Axial slice 112 of 152 of a chest CT (slice 1 is the lowest), reconstructed with the STANDARD kernel at 120 kVp; 2.50 mm slice thickness and 400 mm image width.
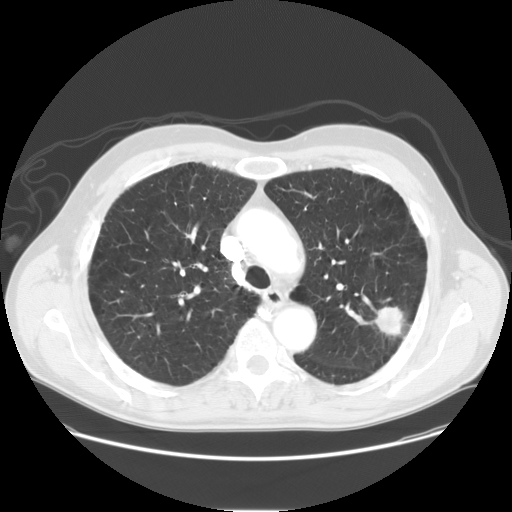
Pulmonary nodule, outlined by all four readers. Box on this slice left=372, top=306, right=405, bottom=338, the union of the readers' outlines on this slice; the four outlines give a longest diameter on this slice between 24.4 and 27.2 mm. The readers' ratings, as ranges where they differ, for the whole nodule: texture from 4/5 to 5/5 (solid) across the four readers; margin from 3/5 to 4/5 across the four readers; sphericity from 3/5 (ovoid) to 5/5 (round) across the four readers; calcification absent from all four readers; internal structure soft tissue, all four readers agreeing; subtlety 5/5, all four readers agreeing; malignancy likelihood rated between 4 and 5 out of 5 by the four readers. Scale key (1–5): texture non-solid→solid, margin indistinct→circumscribed, sphericity linear→round, subtlety extremely subtle→obvious, malignancy likelihood highly unlikely→highly suspicious of cancer. Box edges are in pixels from the top-left corner of the image.